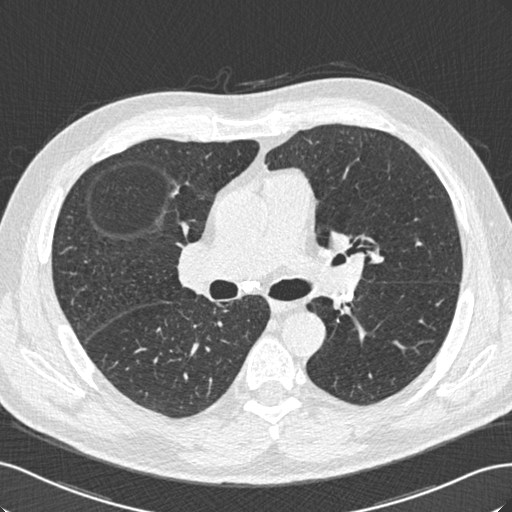
Slice 343/529 of a chest CT, counting up from the lowest; image width 360 mm, slice thickness 0.75 mm. The readers outlined no nodule of 3 mm or more on this slice.
Tube voltage 120 kVp; convolution kernel B30f.